Chest CT, axial plane, 120 kVp, kernel C. Slice 238/350 from the bottom of the scan; thickness 1.50 mm; image width 371 mm.
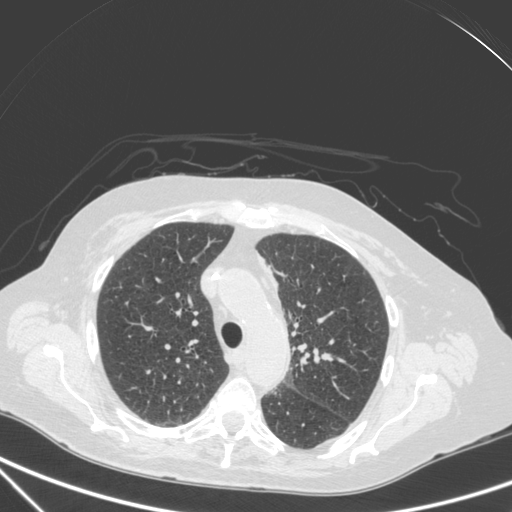
Pulmonary nodule outlined by all four readers; box left=320, top=353, right=333, bottom=361 (the union of the readers' outlines on this slice); the four outlines give a longest diameter on this slice between 7.8 and 10.5 mm. The readers' ratings, as ranges where they differ, for the whole nodule: texture 5/5 (solid), all four readers agreeing; margin 4/5 from all four readers; sphericity from 3/5 (ovoid) to 4/5 across the four readers; calcification absent, all four readers agreeing; internal structure soft tissue, all four readers agreeing; subtlety 4–5/5 (the readers disagree); malignancy likelihood rated between 2 and 5 out of 5 by the four readers. Scale key (1–5): texture non-solid→solid, margin indistinct→circumscribed, sphericity linear→round, subtlety extremely subtle→obvious, malignancy likelihood highly unlikely→highly suspicious of cancer. Box edges are in pixels from the top-left corner of the image.